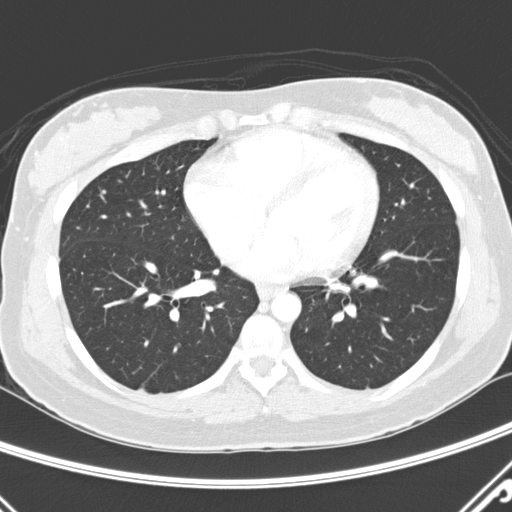
One axial slice (122 of 290, counting up from the lowest) of a chest CT acquired at 120 kVp with the D kernel; the image is 332 mm wide and the slice is 2.00 mm thick.
Pulmonary nodule at left=101, top=190, right=106, bottom=194 (box = the union of the readers' outlines on this slice), outlined by two of the four readers; longest diameter on this slice 3.7 mm on average over the two outlines (3.7–3.8 mm). The readers' prevailing ratings and who disagreed, for the whole nodule: texture 5/5 (solid), both readers agreeing; margin 5/5 (circumscribed), both readers agreeing; sphericity split among the readers: 3/5 (ovoid) (one), 5/5 (round) (one); calcification absent, both readers agreeing; internal structure soft tissue from both readers; subtlety split among the readers: 3/5 (one), 5/5 (one); malignancy likelihood split among the readers: 1/5 (one), 3/5 (one). Scale key (1–5): texture non-solid→solid, margin indistinct→circumscribed, sphericity linear→round, subtlety extremely subtle→obvious, malignancy likelihood highly unlikely→highly suspicious of cancer. Box edges are in pixels from the top-left corner of the image.